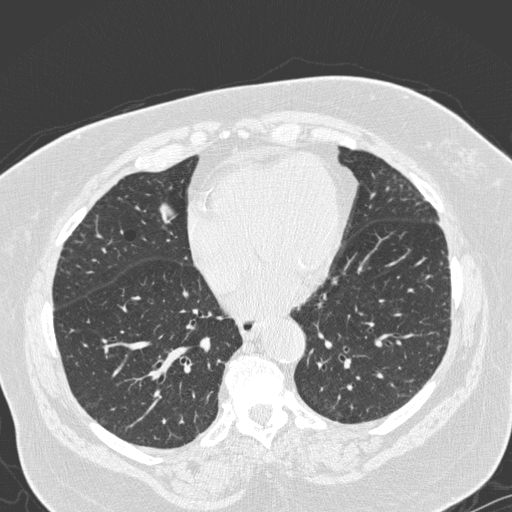
Axial chest CT slice 79 of 280 (counted from the lowest slice); 1.00 mm thick, image width 341 mm. Pulmonary nodule, outlined by all four readers. Box on this slice left=158, top=203, right=178, bottom=225, the union of the readers' outlines on this slice; longest diameter on this slice 12.4 mm on average over the four outlines (9.9–15.0 mm). Ratings, by the readers' most common answer with dissent counted, for the whole nodule: texture 5/5 (solid), all four readers agreeing; margin split among the readers: 4/5 (two), 5/5 (circumscribed) (two); sphericity 5/5 (round) by two of four readers; the rest gave 3/5 (ovoid) (one), 4/5 (one); calcification absent from all four readers; internal structure soft tissue from all four readers; subtlety 5/5, all four readers agreeing; malignancy likelihood 5/5 by two of four readers; the rest gave 2/5 (one), 4/5 (one). Scale key (1–5): texture non-solid→solid, margin indistinct→circumscribed, sphericity linear→round, subtlety extremely subtle→obvious, malignancy likelihood highly unlikely→highly suspicious of cancer. Box edges are in pixels from the top-left corner of the image.
Tube voltage 120 kVp; convolution kernel D.